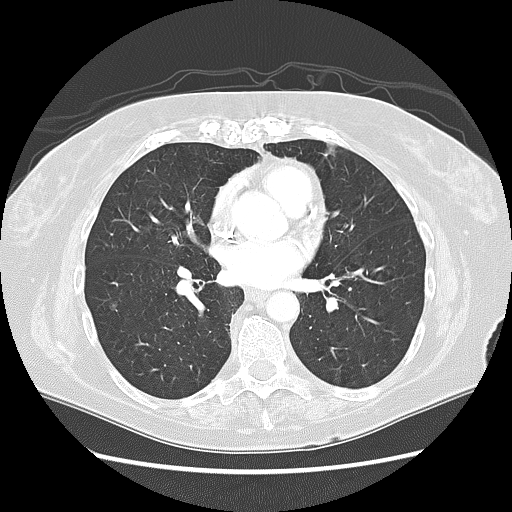
Slice 53/125 of a chest CT, counting up from the lowest; image width 360 mm, slice thickness 2.50 mm. Pulmonary nodule at left=109, top=301, right=118, bottom=312 (box = that reader's outline on this slice), outlined by one of the four readers; longest diameter on this slice 8.0 mm. Ratings by that reader, for the whole nodule: texture 1/5 (non-solid); margin 1/5 (indistinct); sphericity 5/5 (round); calcification absent; internal structure soft tissue; subtlety 1/5; malignancy likelihood 2/5. Scale key (1–5): texture non-solid→solid, margin indistinct→circumscribed, sphericity linear→round, subtlety extremely subtle→obvious, malignancy likelihood highly unlikely→highly suspicious of cancer. Box edges are in pixels from the top-left corner of the image.
Tube voltage 120 kVp; convolution kernel LUNG.